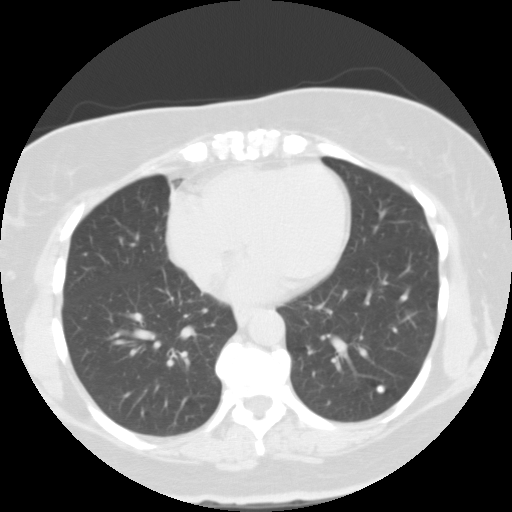
One axial slice (43 of 105, counting up from the lowest) of a chest CT acquired at 135 kVp with the FC01 kernel; the image is 336 mm wide and the slice is 3.00 mm thick.
Pulmonary nodule outlined by all four readers; box left=375, top=384, right=386, bottom=395 (the union of the readers' outlines on this slice); longest diameter on this slice 6.6 mm on average over the four outlines (5.6–7.9 mm). Ratings, by the readers' most common answer with dissent counted, for the whole nodule: texture 5/5 (solid) from all four readers; margin 5/5 (circumscribed), all four readers agreeing; sphericity 5/5 (round) from all four readers; calcification solid calcification by three of four readers, central calcification (one); internal structure soft tissue, all four readers agreeing; subtlety 5/5 by two of four readers; the rest gave 3/5 (one), 4/5 (one); malignancy likelihood 1/5 from all four readers. Scale key (1–5): texture non-solid→solid, margin indistinct→circumscribed, sphericity linear→round, subtlety extremely subtle→obvious, malignancy likelihood highly unlikely→highly suspicious of cancer. Box edges are in pixels from the top-left corner of the image.